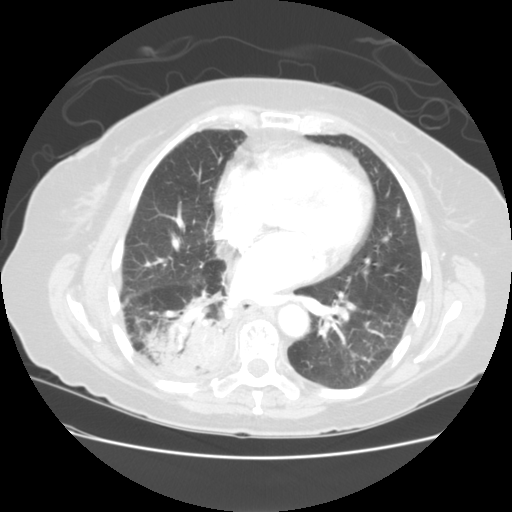
One axial slice (79 of 133, counting up from the lowest) of a chest CT acquired at 120 kVp with the STANDARD kernel; the image is 360 mm wide and the slice is 2.50 mm thick.
This slice carries no reader outline of a nodule 3 mm or larger.